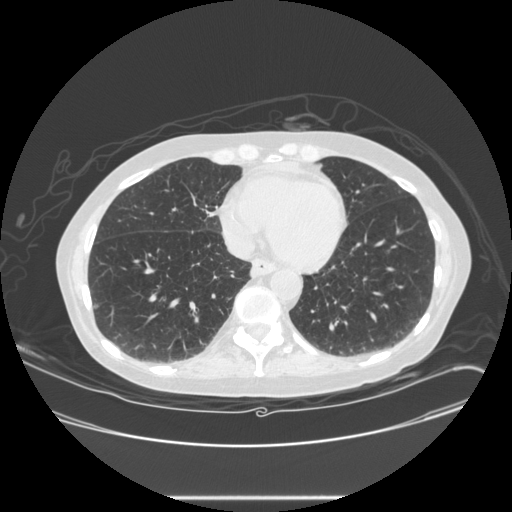
Axial slice 90 of 257 of a chest CT (slice 1 is the lowest), reconstructed with the STANDARD kernel at 120 kVp; 1.25 mm slice thickness and 403 mm image width.
Pulmonary nodule at left=92, top=304, right=99, bottom=309 (box = the union of the readers' outlines on this slice), outlined by two of the four readers; median longest diameter on this slice 5.5 mm (readers' outlines 4.6–6.3 mm). Median ratings and the readers' spread, for the whole nodule: texture 5/5 (solid), both readers agreeing; margin 4.5/5 at the median of two readers, spread 4/5 to 5/5 (circumscribed); sphericity 4/5 from both readers; calcification absent, both readers agreeing; internal structure soft tissue, both readers agreeing; median subtlety 2.5/5 (readers ranged 2–3); median malignancy likelihood 1.5/5 (readers ranged 1–2). Scale key (1–5): texture non-solid→solid, margin indistinct→circumscribed, sphericity linear→round, subtlety extremely subtle→obvious, malignancy likelihood highly unlikely→highly suspicious of cancer. Box edges are in pixels from the top-left corner of the image.